Axial chest CT slice 219 of 417 (counted from the lowest slice); tube voltage 120 kVp, convolution kernel STANDARD; slices 1.25 mm thick, image width 360 mm.
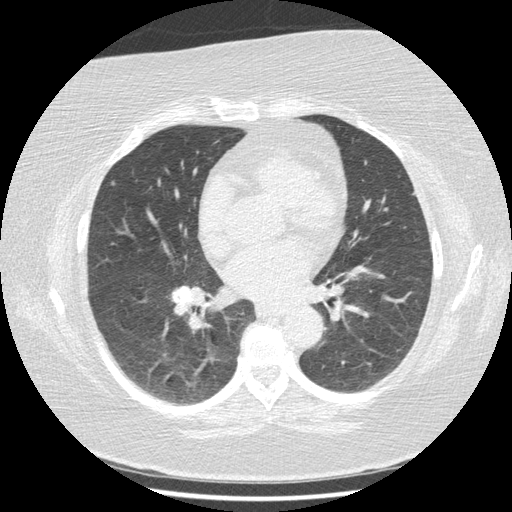
Pulmonary nodule, outlined by two of the four readers. Box on this slice left=111, top=180, right=116, bottom=186, the union of the readers' outlines on this slice; the two outlines give a longest diameter on this slice between 4.7 and 5.1 mm. Ratings across the readers, for the whole nodule: texture 5/5 (solid), both readers agreeing; margin 5/5 (circumscribed) from both readers; sphericity 4/5, both readers agreeing; calcification absent from both readers; internal structure soft tissue from both readers; subtlety from 3/5 to 5/5 across the two readers; malignancy likelihood from 2/5 to 3/5 across the two readers. Scale key (1–5): texture non-solid→solid, margin indistinct→circumscribed, sphericity linear→round, subtlety extremely subtle→obvious, malignancy likelihood highly unlikely→highly suspicious of cancer. Box edges are in pixels from the top-left corner of the image.